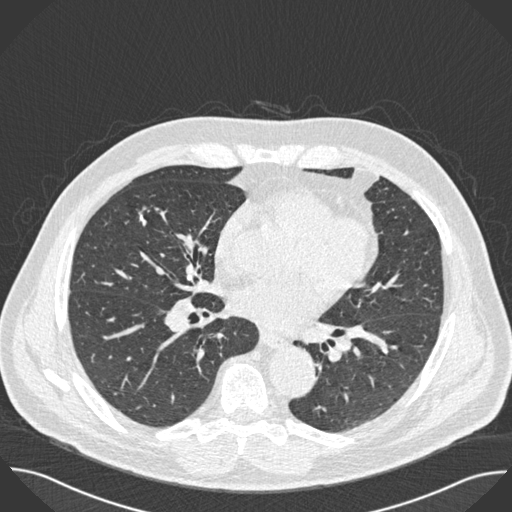
Chest CT, axial plane, 120 kVp, kernel B30f. Slice 261/493 from the bottom of the scan; thickness 0.75 mm; image width 390 mm.
Pulmonary nodule, outlined by all four readers. Box on this slice left=139, top=213, right=147, bottom=226, the union of the readers' outlines on this slice; median longest diameter on this slice 7.7 mm (readers' outlines 5.1–10.6 mm). Ratings, median across the readers with their spread, for the whole nodule: texture 5/5 (solid) from all four readers; margin 4.5/5 at the median of four readers, spread 3/5 to 5/5 (circumscribed); median sphericity 3.5/5 (readers ranged 3/5 (ovoid) to 5/5 (round)); calcification solid calcification, all four readers agreeing; internal structure soft tissue from all four readers; median subtlety 5/5 (readers ranged 4–5); malignancy likelihood 1/5, all four readers agreeing. Scale key (1–5): texture non-solid→solid, margin indistinct→circumscribed, sphericity linear→round, subtlety extremely subtle→obvious, malignancy likelihood highly unlikely→highly suspicious of cancer. Box edges are in pixels from the top-left corner of the image.